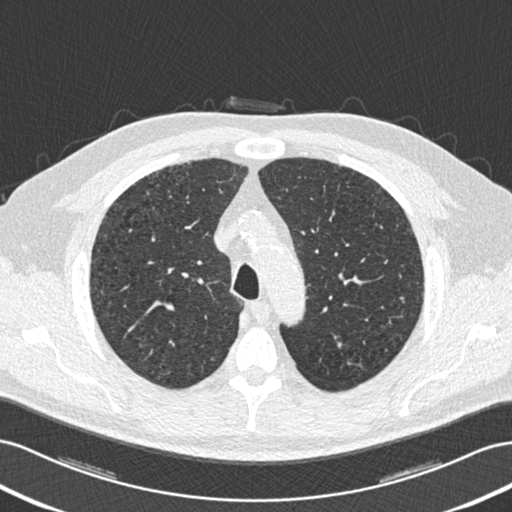
One axial slice (400 of 506, counting up from the lowest) of a chest CT acquired at 120 kVp with the B30f kernel; the image is 358 mm wide and the slice is 0.75 mm thick.
Pulmonary nodule outlined by two of the four readers; box left=400, top=297, right=404, bottom=303 (the union of the readers' outlines on this slice); longest diameter on this slice 4.1 mm on average over the two outlines (3.1–5.0 mm). The readers' prevailing ratings and who disagreed, for the whole nodule: texture 5/5 (solid), both readers agreeing; margin split among the readers: 3/5 (one), 5/5 (circumscribed) (one); sphericity split among the readers: 4/5 (one), 5/5 (round) (one); calcification absent from both readers; internal structure soft tissue, both readers agreeing; subtlety split among the readers: 2/5 (one), 3/5 (one); malignancy likelihood split among the readers: 2/5 (one), 3/5 (one). Scale key (1–5): texture non-solid→solid, margin indistinct→circumscribed, sphericity linear→round, subtlety extremely subtle→obvious, malignancy likelihood highly unlikely→highly suspicious of cancer. Box edges are in pixels from the top-left corner of the image.